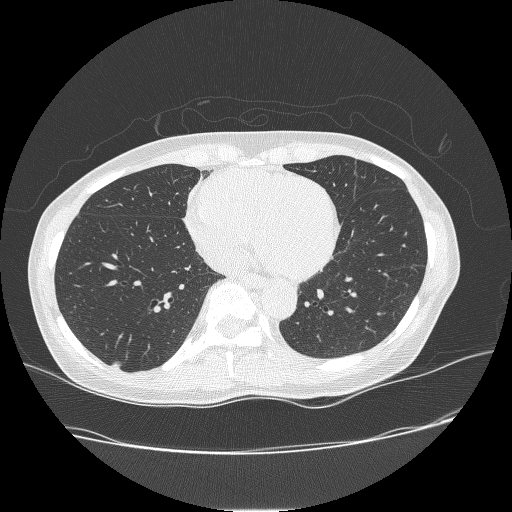
This is axial slice 99 of 238 (slice 1 is the lowest) of a chest CT; the image is 360 mm wide and the slice is 1.25 mm thick. Pulmonary nodule, outlined by one of the four readers. Box on this slice left=110, top=361, right=122, bottom=369, that reader's outline on this slice; longest diameter on this slice 8.6 mm. Ratings by that reader, for the whole nodule: texture 3/5 (part-solid); margin 4/5; sphericity 3/5 (ovoid); calcification absent; internal structure soft tissue; subtlety 5/5; malignancy likelihood 3/5. Scale key (1–5): texture non-solid→solid, margin indistinct→circumscribed, sphericity linear→round, subtlety extremely subtle→obvious, malignancy likelihood highly unlikely→highly suspicious of cancer. Box edges are in pixels from the top-left corner of the image.
Acquired at 120 kVp and reconstructed with the BONE kernel.